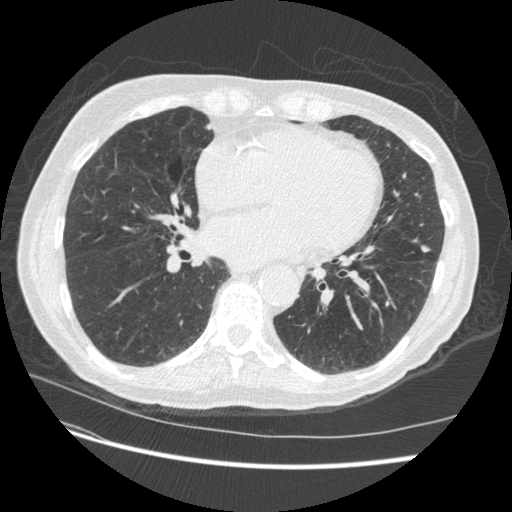
This is axial slice 201 of 509 (slice 1 is the lowest) of a chest CT; the image is 360 mm wide and the slice is 1.25 mm thick. Pulmonary nodule, outlined by three of the four readers. Box on this slice left=420, top=244, right=431, bottom=254, the union of the readers' outlines on this slice; longest diameter on this slice 7.3 mm on average over the three outlines (5.7–8.2 mm). Ratings, by the readers' most common answer with dissent counted, for the whole nodule: texture 5/5 (solid) from all three readers; margin 4/5 from all three readers; most readers (two of three) put sphericity at 4/5, others 3/5 (ovoid) (one); calcification absent from all three readers; internal structure soft tissue, all three readers agreeing; subtlety 4/5 by two of three readers; the rest gave 5/5 (one); malignancy likelihood split among the readers: 2/5 (one), 3/5 (one), 5/5 (one). Scale key (1–5): texture non-solid→solid, margin indistinct→circumscribed, sphericity linear→round, subtlety extremely subtle→obvious, malignancy likelihood highly unlikely→highly suspicious of cancer. Box edges are in pixels from the top-left corner of the image.
Tube voltage 120 kVp; convolution kernel STANDARD.